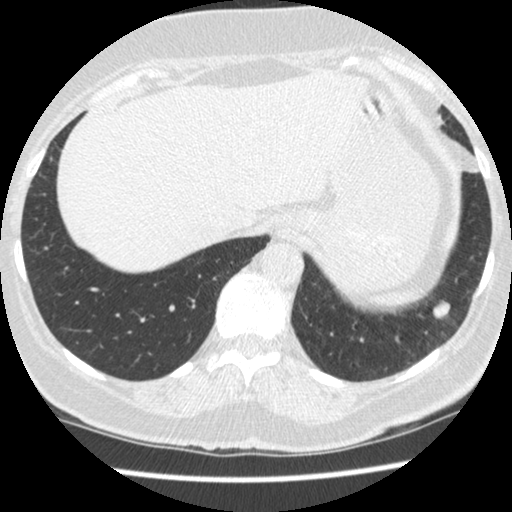
Axial slice 100 of 481 of a chest CT (slice 1 is the lowest), reconstructed with the STANDARD kernel at 120 kVp; 1.25 mm slice thickness and 310 mm image width.
Pulmonary nodule at left=432, top=300, right=451, bottom=320 (box = the union of the readers' outlines on this slice), outlined by all four readers; the four outlines give a longest diameter on this slice between 12.0 and 14.1 mm. The readers' ratings, as ranges where they differ, for the whole nodule: texture 5/5 (solid) from all four readers; margin from 4/5 to 5/5 (circumscribed) across the four readers; sphericity from 4/5 to 5/5 (round) across the four readers; calcification absent, all four readers agreeing; internal structure soft tissue from all four readers; subtlety from 4/5 to 5/5 across the four readers; malignancy likelihood 2–5/5 (the readers disagree). Scale key (1–5): texture non-solid→solid, margin indistinct→circumscribed, sphericity linear→round, subtlety extremely subtle→obvious, malignancy likelihood highly unlikely→highly suspicious of cancer. Box edges are in pixels from the top-left corner of the image.